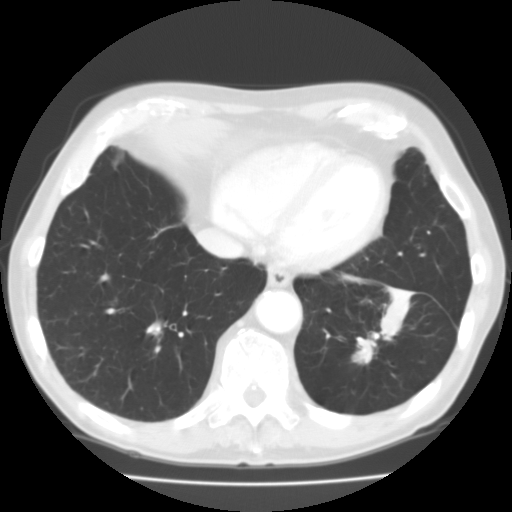
Axial slice 41 of 129 of a chest CT (slice 1 is the lowest), reconstructed with the FC01 kernel at 135 kVp; 3.00 mm slice thickness and 339 mm image width.
Pulmonary nodule outlined by three of the four readers; box left=351, top=336, right=376, bottom=365 (the union of the readers' outlines on this slice); longest diameter on this slice 18.8 mm on average over the three outlines (17.7–20.8 mm). Ratings, by the readers' most common answer with dissent counted, for the whole nodule: texture 5/5 (solid) from all three readers; margin split among the readers: 2/5 (one), 4/5 (one), 5/5 (circumscribed) (one); sphericity split among the readers: 3/5 (ovoid) (one), 4/5 (one), 5/5 (round) (one); calcification absent, all three readers agreeing; internal structure soft tissue from all three readers; subtlety 5/5 from all three readers; malignancy likelihood 4/5 by two of three readers; the rest gave 3/5 (one). Scale key (1–5): texture non-solid→solid, margin indistinct→circumscribed, sphericity linear→round, subtlety extremely subtle→obvious, malignancy likelihood highly unlikely→highly suspicious of cancer. Box edges are in pixels from the top-left corner of the image.